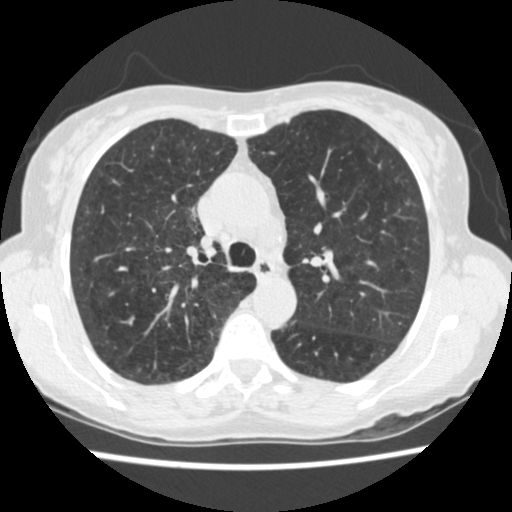
Axial chest CT slice 370 of 541 (counted from the lowest slice); 1.25 mm thick, image width 300 mm. Pulmonary nodule, outlined by all four readers. Box on this slice left=376, top=163, right=381, bottom=170, the union of the readers' outlines on this slice; longest diameter on this slice 3.3 mm on average over the four outlines (2.4–4.7 mm). Ratings, by the readers' most common answer with dissent counted, for the whole nodule: most readers (three of four) put texture at 5/5 (solid), others 4/5 (one); margin 4/5 by three of four readers; the rest gave 5/5 (circumscribed) (one); sphericity 3/5 (ovoid) by two of four readers; the rest gave 2/5 (one), 5/5 (round) (one); calcification absent by three of four readers, central calcification (one); internal structure soft tissue, all four readers agreeing; subtlety 3/5 by two of four readers; the rest gave 4/5 (one), 5/5 (one); malignancy likelihood split among the readers: 1/5 (one), 2/5 (one), 3/5 (one), 4/5 (one). Scale key (1–5): texture non-solid→solid, margin indistinct→circumscribed, sphericity linear→round, subtlety extremely subtle→obvious, malignancy likelihood highly unlikely→highly suspicious of cancer. Box edges are in pixels from the top-left corner of the image.
Tube voltage 120 kVp; convolution kernel STANDARD.